Axial slice 83 of 185 of a chest CT (slice 1 is the lowest), reconstructed with the B30f kernel at 120 kVp; 2.00 mm slice thickness and 340 mm image width.
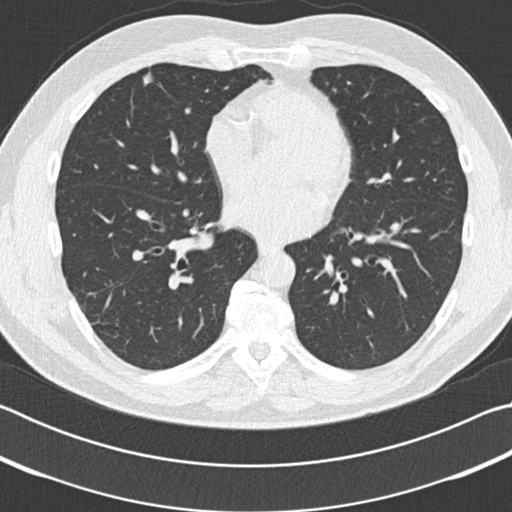
Pulmonary nodule, outlined by three of the four readers. Box on this slice left=141, top=71, right=153, bottom=86, the union of the readers' outlines on this slice; longest diameter on this slice 9.3 mm on average over the three outlines (8.0–10.7 mm). The readers' prevailing ratings and who disagreed, for the whole nodule: texture 5/5 (solid) from all three readers; most readers (two of three) put margin at 4/5, others 2/5 (one); most readers (two of three) put sphericity at 3/5 (ovoid), others 4/5 (one); calcification absent, all three readers agreeing; internal structure soft tissue from all three readers; most readers (two of three) put subtlety at 4/5, others 5/5 (one); malignancy likelihood split among the readers: 3/5 (one), 4/5 (one), 5/5 (one). Scale key (1–5): texture non-solid→solid, margin indistinct→circumscribed, sphericity linear→round, subtlety extremely subtle→obvious, malignancy likelihood highly unlikely→highly suspicious of cancer. Box edges are in pixels from the top-left corner of the image.